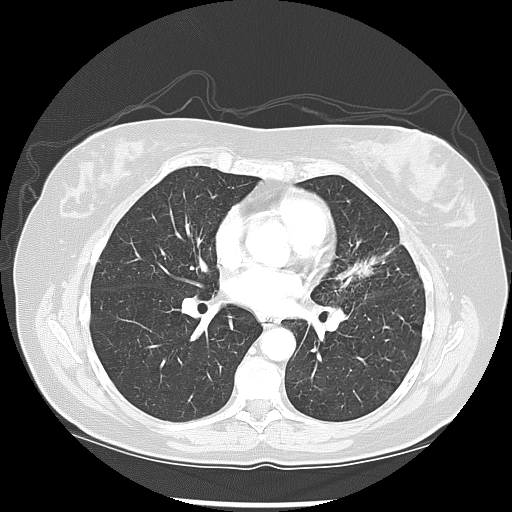
Chest CT, axial plane, 120 kVp, kernel LUNG. Slice 73/133 from the bottom of the scan; thickness 2.50 mm; image width 360 mm.
Pulmonary nodule, outlined by three of the four readers. Box on this slice left=336, top=255, right=384, bottom=288, the union of the readers' outlines on this slice; longest diameter on this slice 21.3–32.4 mm across the three outlines. The readers' ratings, as ranges where they differ, for the whole nodule: texture 5/5 (solid) from all three readers; margin from 3/5 to 4/5 across the three readers; sphericity 3/5 (ovoid) from all three readers; calcification absent from all three readers; internal structure soft tissue from all three readers; subtlety 5/5, all three readers agreeing; malignancy likelihood 5/5, all three readers agreeing. Scale key (1–5): texture non-solid→solid, margin indistinct→circumscribed, sphericity linear→round, subtlety extremely subtle→obvious, malignancy likelihood highly unlikely→highly suspicious of cancer. Box edges are in pixels from the top-left corner of the image.